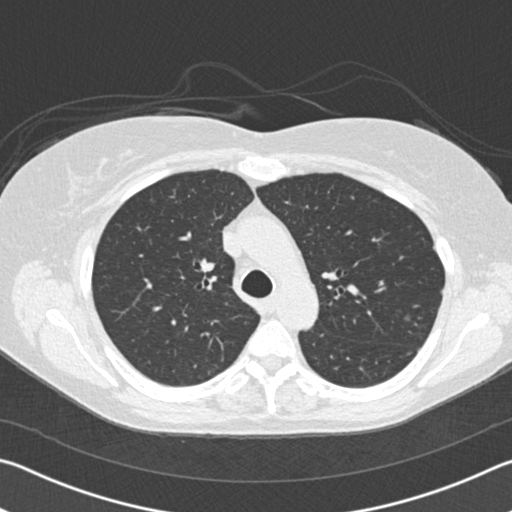
Axial slice 133 of 172 of a chest CT (slice 1 is the lowest), reconstructed with the B30f kernel at 120 kVp; 2.00 mm slice thickness and 340 mm image width.
Pulmonary nodule, outlined by three of the four readers. Box on this slice left=403, top=314, right=411, bottom=321, the union of the readers' outlines on this slice; longest diameter on this slice 5.4 mm on average over the three outlines (5.4 mm). The readers' prevailing ratings and who disagreed, for the whole nodule: most readers (two of three) put texture at 1/5 (non-solid), others 4/5 (one); margin 2/5 by two of three readers; the rest gave 4/5 (one); sphericity 5/5 (round) by two of three readers; the rest gave 3/5 (ovoid) (one); calcification absent from all three readers; internal structure soft tissue from all three readers; subtlety 2/5 by two of three readers; the rest gave 3/5 (one); malignancy likelihood 3/5 from all three readers. Scale key (1–5): texture non-solid→solid, margin indistinct→circumscribed, sphericity linear→round, subtlety extremely subtle→obvious, malignancy likelihood highly unlikely→highly suspicious of cancer. Box edges are in pixels from the top-left corner of the image.